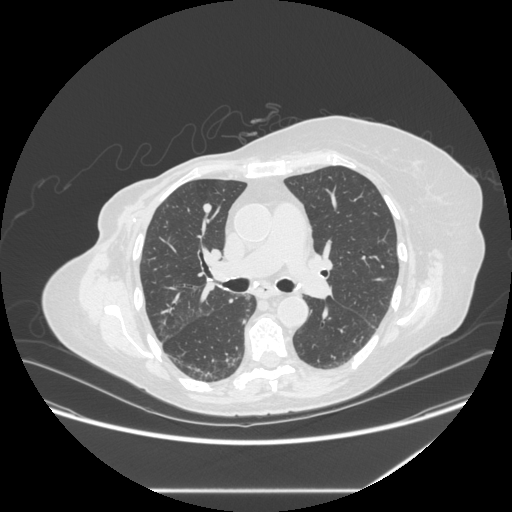
One axial slice (176 of 281, counting up from the lowest) of a chest CT acquired at 120 kVp with the STANDARD kernel; the image is 418 mm wide and the slice is 1.25 mm thick.
Pulmonary nodule, outlined by all four readers. Box on this slice left=203, top=203, right=212, bottom=213, the union of the readers' outlines on this slice; longest diameter on this slice 7.7–9.5 mm across the four outlines. Ratings across the readers, for the whole nodule: texture 5/5 (solid), all four readers agreeing; margin 5/5 (circumscribed) from all four readers; sphericity from 4/5 to 5/5 (round) across the four readers; calcification absent, all four readers agreeing; internal structure soft tissue from all four readers; subtlety from 3/5 to 4/5 across the four readers; malignancy likelihood rated between 2 and 3 out of 5 by the four readers. Scale key (1–5): texture non-solid→solid, margin indistinct→circumscribed, sphericity linear→round, subtlety extremely subtle→obvious, malignancy likelihood highly unlikely→highly suspicious of cancer. Box edges are in pixels from the top-left corner of the image.